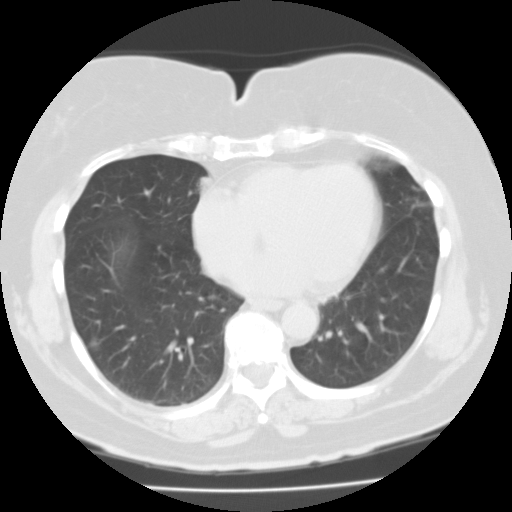
One axial slice (51 of 112, counting up from the lowest) of a chest CT acquired at 135 kVp with the FC01 kernel; the image is 333 mm wide and the slice is 3.00 mm thick.
Pulmonary nodule at left=90, top=339, right=99, bottom=350 (box = the union of the readers' outlines on this slice), outlined by three of the four readers; longest diameter on this slice 6.3 mm on average over the three outlines (5.6–7.6 mm). Ratings, by the readers' most common answer with dissent counted, for the whole nodule: most readers (two of three) put texture at 5/5 (solid), others 4/5 (one); margin 3/5 by two of three readers; the rest gave 4/5 (one); most readers (two of three) put sphericity at 5/5 (round), others 4/5 (one); calcification absent, all three readers agreeing; internal structure soft tissue from all three readers; subtlety 4/5 by two of three readers; the rest gave 5/5 (one); malignancy likelihood 3/5, all three readers agreeing. Scale key (1–5): texture non-solid→solid, margin indistinct→circumscribed, sphericity linear→round, subtlety extremely subtle→obvious, malignancy likelihood highly unlikely→highly suspicious of cancer. Box edges are in pixels from the top-left corner of the image.